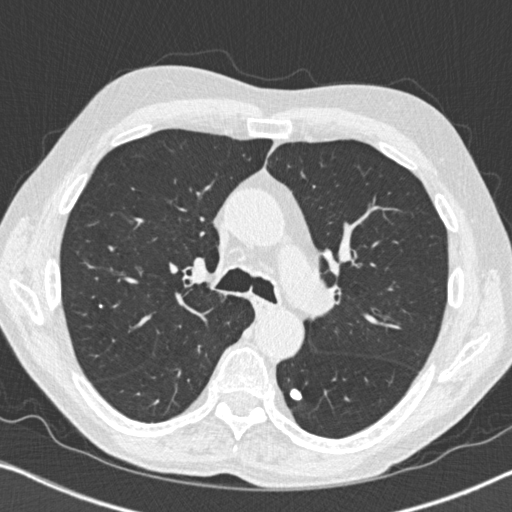
Axial slice 507 of 764 of a chest CT (slice 1 is the lowest), reconstructed with the B31f kernel at 120 kVp; 1.00 mm slice thickness and 331 mm image width.
Pulmonary nodule at left=288, top=387, right=304, bottom=402 (box = the union of the readers' outlines on this slice), outlined by all four readers; median longest diameter on this slice 9.6 mm (readers' outlines 9.2–11.3 mm). Ratings, median across the readers with their spread, for the whole nodule: texture 5/5 (solid) from all four readers; margin 5/5 (circumscribed) from all four readers; sphericity 5/5 (round) at the median of four readers, spread 4/5 to 5/5 (round); calcification solid calcification, all four readers agreeing; internal structure soft tissue from all four readers; subtlety 5/5 from all four readers; malignancy likelihood 1/5 from all four readers. Scale key (1–5): texture non-solid→solid, margin indistinct→circumscribed, sphericity linear→round, subtlety extremely subtle→obvious, malignancy likelihood highly unlikely→highly suspicious of cancer. Box edges are in pixels from the top-left corner of the image.